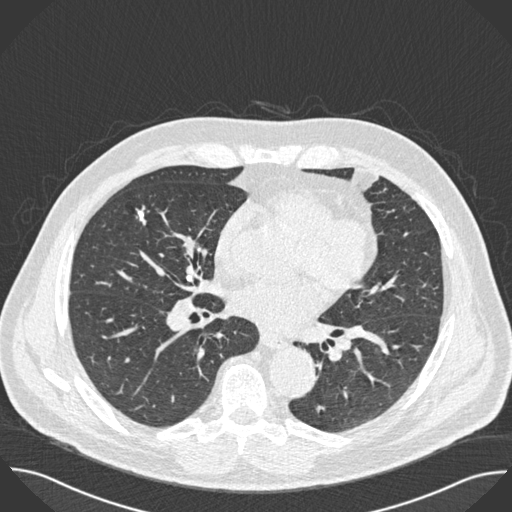
Chest CT, axial plane, 120 kVp, kernel B30f. Slice 262/493 from the bottom of the scan; thickness 0.75 mm; image width 390 mm.
Pulmonary nodule at left=136, top=205, right=147, bottom=226 (box = the union of the readers' outlines on this slice), outlined by all four readers; the four outlines give a longest diameter on this slice between 8.9 and 16.1 mm. The readers' ratings, as ranges where they differ, for the whole nodule: texture 5/5 (solid) from all four readers; margin from 3/5 to 5/5 (circumscribed) across the four readers; sphericity from 3/5 (ovoid) to 5/5 (round) across the four readers; calcification solid calcification from all four readers; internal structure soft tissue from all four readers; subtlety from 4/5 to 5/5 across the four readers; malignancy likelihood 1/5 from all four readers. Scale key (1–5): texture non-solid→solid, margin indistinct→circumscribed, sphericity linear→round, subtlety extremely subtle→obvious, malignancy likelihood highly unlikely→highly suspicious of cancer. Box edges are in pixels from the top-left corner of the image.